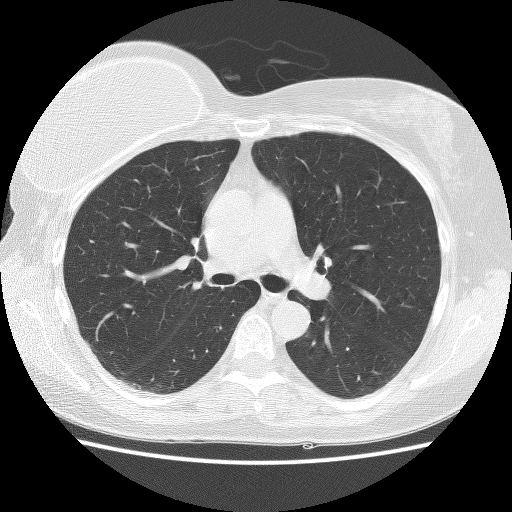
Chest CT, axial plane, 140 kVp, kernel BONE. Slice 74/122 from the bottom of the scan; thickness 2.50 mm; image width 340 mm.
No nodule of 3 mm or larger was outlined by any of the four readers on this slice.